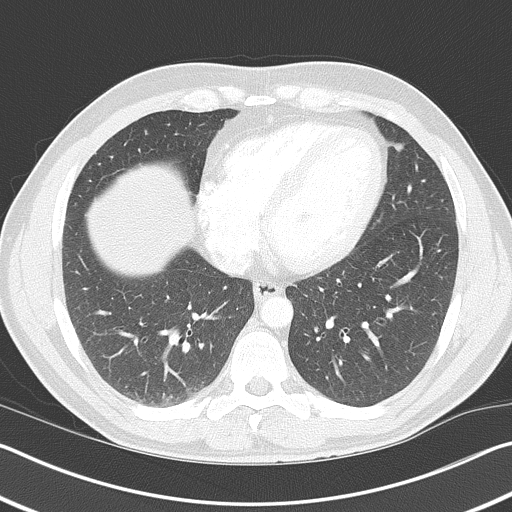
One axial slice (185 of 368, counting up from the lowest) of a chest CT acquired at 120 kVp with the B70f kernel; the image is 338 mm wide and the slice is 2.00 mm thick.
Pulmonary nodule outlined by one of the four readers; box left=392, top=144, right=404, bottom=151 (that reader's outline on this slice); longest diameter on this slice 8.0 mm. That reader's ratings, for the whole nodule: texture 1/5 (non-solid); margin 2/5; sphericity 5/5 (round); calcification absent; internal structure soft tissue; subtlety 1/5; malignancy likelihood 2/5. Scale key (1–5): texture non-solid→solid, margin indistinct→circumscribed, sphericity linear→round, subtlety extremely subtle→obvious, malignancy likelihood highly unlikely→highly suspicious of cancer. Box edges are in pixels from the top-left corner of the image.